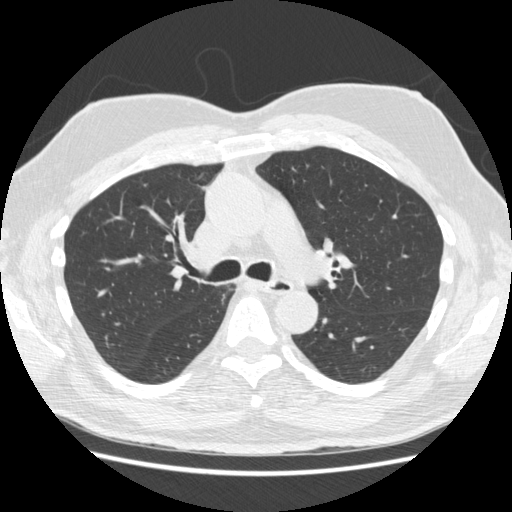
This is axial slice 331 of 557 (slice 1 is the lowest) of a chest CT; the image is 360 mm wide and the slice is 1.25 mm thick. Pulmonary nodule outlined by all four readers, two of them on this slice; box left=201, top=185, right=206, bottom=191 (the union of the readers' outlines on this slice); longest diameter on this slice 3.5–4.4 mm across the two outlines. Ratings across the readers, for the whole nodule: texture 5/5 (solid), all four readers agreeing; margin from 4/5 to 5/5 (circumscribed) across the four readers; sphericity 3/5 (ovoid) from all four readers; calcification absent, all four readers agreeing; internal structure soft tissue, all four readers agreeing; subtlety rated between 3 and 5 out of 5 by the four readers; malignancy likelihood rated between 1 and 4 out of 5 by the four readers. Scale key (1–5): texture non-solid→solid, margin indistinct→circumscribed, sphericity linear→round, subtlety extremely subtle→obvious, malignancy likelihood highly unlikely→highly suspicious of cancer. Box edges are in pixels from the top-left corner of the image.
Acquired at 120 kVp and reconstructed with the STANDARD kernel.